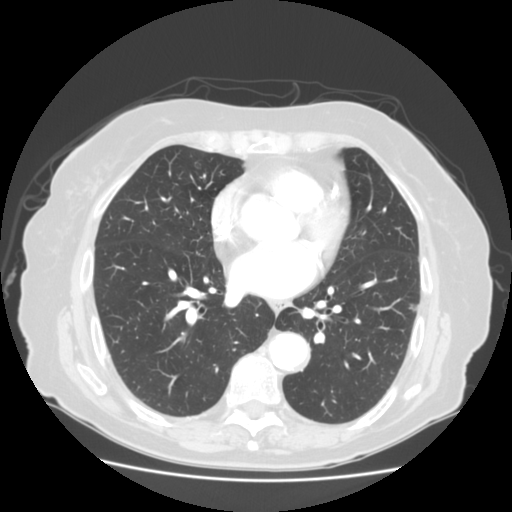
Axial chest CT slice 52 of 119 (counted from the lowest slice); tube voltage 120 kVp, convolution kernel STANDARD; slices 2.50 mm thick, image width 360 mm.
Pulmonary nodule at left=408, top=303, right=417, bottom=312 (box = the union of the readers' outlines on this slice), outlined by two of the four readers; median longest diameter on this slice 7.0 mm (readers' outlines 6.9–7.0 mm). Median ratings and the readers' spread, for the whole nodule: texture 3.5/5 at the median of two readers, spread 2/5 to 5/5 (solid); median margin 3/5 (readers ranged 2/5 to 4/5); median sphericity 3.5/5 (readers ranged 3/5 (ovoid) to 4/5); calcification absent from both readers; internal structure soft tissue, both readers agreeing; subtlety 3.5/5 at the median of two readers, spread 3–4; median malignancy likelihood 2.5/5 (readers ranged 2–3). Scale key (1–5): texture non-solid→solid, margin indistinct→circumscribed, sphericity linear→round, subtlety extremely subtle→obvious, malignancy likelihood highly unlikely→highly suspicious of cancer. Box edges are in pixels from the top-left corner of the image.